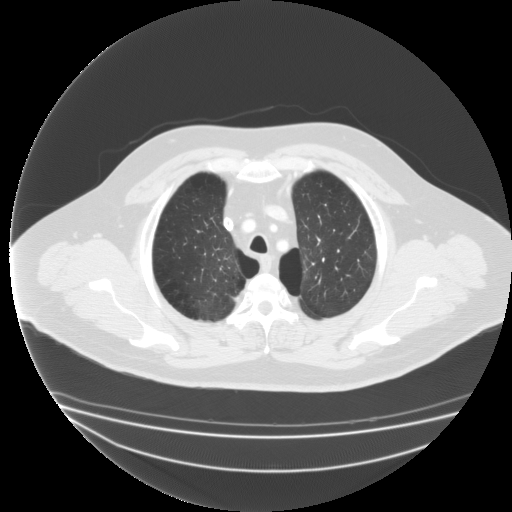
Axial chest CT slice 154 of 183 (counted from the lowest slice); tube voltage 135 kVp, convolution kernel FC03; slices 2.00 mm thick, image width 484 mm.
Pulmonary nodule, outlined by three of the four readers, one of them on this slice. Box on this slice left=234, top=292, right=241, bottom=301, the one reader's outline on this slice; longest diameter on this slice 10.2 mm. Median ratings and the readers' spread, for the whole nodule: texture 5/5 (solid), all three readers agreeing; median margin 3/5 (readers ranged 3/5 to 4/5); sphericity 4/5 from all three readers; calcification absent, all three readers agreeing; internal structure soft tissue, all three readers agreeing; subtlety 5/5 at the median of three readers, spread 4–5; malignancy likelihood 4/5, all three readers agreeing. Scale key (1–5): texture non-solid→solid, margin indistinct→circumscribed, sphericity linear→round, subtlety extremely subtle→obvious, malignancy likelihood highly unlikely→highly suspicious of cancer. Box edges are in pixels from the top-left corner of the image.